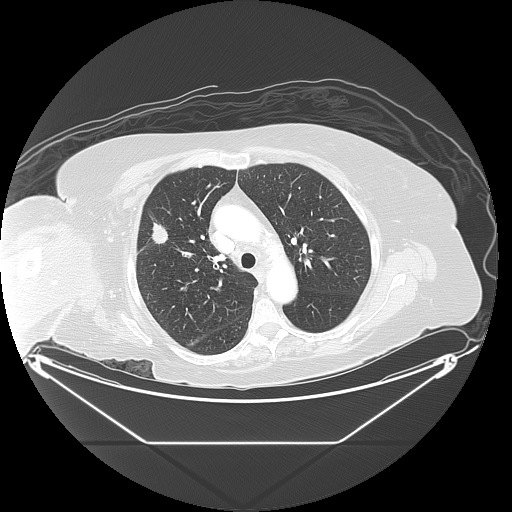
Axial chest CT slice 101 of 133 (counted from the lowest slice); tube voltage 120 kVp, convolution kernel LUNG; slices 2.50 mm thick, image width 500 mm.
Pulmonary nodule, outlined by all four readers. Box on this slice left=151, top=222, right=168, bottom=244, the union of the readers' outlines on this slice; longest diameter on this slice 22.3–24.0 mm across the four outlines. The readers' ratings, as ranges where they differ, for the whole nodule: texture from 4/5 to 5/5 (solid) across the four readers; margin from 4/5 to 5/5 (circumscribed) across the four readers; sphericity from 3/5 (ovoid) to 5/5 (round) across the four readers; calcification absent, all four readers agreeing; internal structure soft tissue from all four readers; subtlety 5/5 from all four readers; malignancy likelihood 4–5/5 (the readers disagree). Scale key (1–5): texture non-solid→solid, margin indistinct→circumscribed, sphericity linear→round, subtlety extremely subtle→obvious, malignancy likelihood highly unlikely→highly suspicious of cancer. Box edges are in pixels from the top-left corner of the image.